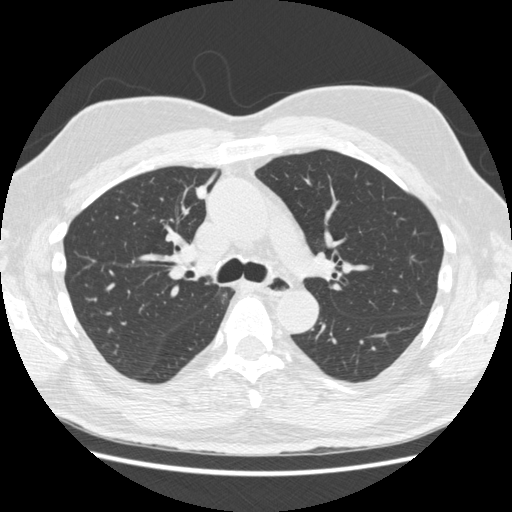
One axial slice (338 of 557, counting up from the lowest) of a chest CT acquired at 120 kVp with the STANDARD kernel; the image is 360 mm wide and the slice is 1.25 mm thick.
Pulmonary nodule, outlined by all four readers. Box on this slice left=195, top=184, right=208, bottom=200, the union of the readers' outlines on this slice; median longest diameter on this slice 10.2 mm (readers' outlines 9.8–11.8 mm). Median ratings and the readers' spread, for the whole nodule: texture 5/5 (solid) from all four readers; median margin 4/5 (readers ranged 4/5 to 5/5 (circumscribed)); sphericity 3/5 (ovoid), all four readers agreeing; calcification absent from all four readers; internal structure soft tissue, all four readers agreeing; median subtlety 4.5/5 (readers ranged 3–5); malignancy likelihood 2.5/5 at the median of four readers, spread 1–4. Scale key (1–5): texture non-solid→solid, margin indistinct→circumscribed, sphericity linear→round, subtlety extremely subtle→obvious, malignancy likelihood highly unlikely→highly suspicious of cancer. Box edges are in pixels from the top-left corner of the image.